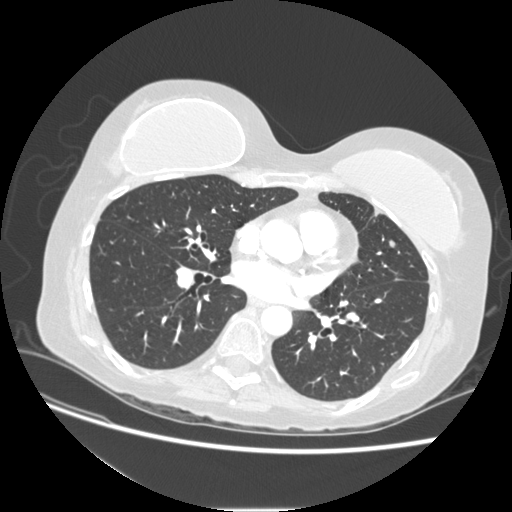
Axial chest CT slice 113 of 232 (counted from the lowest slice); tube voltage 120 kVp, convolution kernel STANDARD; slices 1.25 mm thick, image width 360 mm.
Pulmonary nodule, outlined by three of the four readers. Box on this slice left=388, top=239, right=396, bottom=249, the union of the readers' outlines on this slice; longest diameter on this slice 6.7 mm on average over the three outlines (6.3–7.6 mm). The readers' prevailing ratings and who disagreed, for the whole nodule: most readers (two of three) put texture at 5/5 (solid), others 4/5 (one); margin 5/5 (circumscribed), all three readers agreeing; sphericity 3/5 (ovoid) by two of three readers; the rest gave 4/5 (one); calcification absent from all three readers; internal structure soft tissue from all three readers; subtlety 4/5 by two of three readers; the rest gave 2/5 (one); malignancy likelihood 3/5, all three readers agreeing. Scale key (1–5): texture non-solid→solid, margin indistinct→circumscribed, sphericity linear→round, subtlety extremely subtle→obvious, malignancy likelihood highly unlikely→highly suspicious of cancer. Box edges are in pixels from the top-left corner of the image.